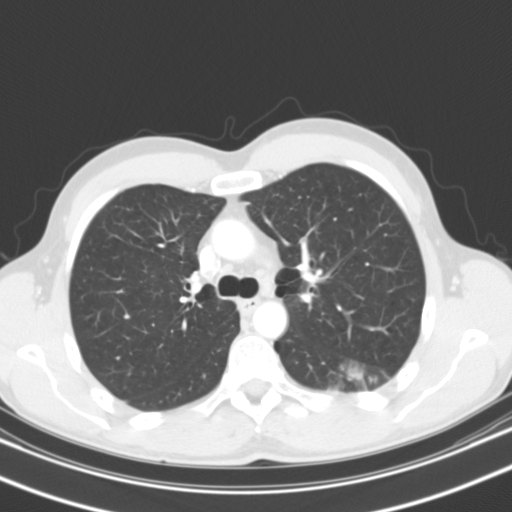
Chest CT, axial plane, 130 kVp, kernel B31s. Slice 78/119 from the bottom of the scan; thickness 3.00 mm; image width 333 mm.
Pulmonary nodule outlined by all four readers; box left=328, top=360, right=379, bottom=391 (the union of the readers' outlines on this slice); longest diameter on this slice 22.5 mm on average over the four outlines (9.9–33.3 mm). The readers' prevailing ratings and who disagreed, for the whole nodule: texture 5/5 (solid) by three of four readers; the rest gave 4/5 (one); margin 4/5 by two of four readers; the rest gave 1/5 (indistinct) (one), 3/5 (one); sphericity 4/5 by two of four readers; the rest gave 3/5 (ovoid) (one), 5/5 (round) (one); calcification absent, all four readers agreeing; internal structure soft tissue by three of four readers, air (one); subtlety 5/5 from all four readers; malignancy likelihood 5/5 by two of four readers; the rest gave 2/5 (one), 4/5 (one). Scale key (1–5): texture non-solid→solid, margin indistinct→circumscribed, sphericity linear→round, subtlety extremely subtle→obvious, malignancy likelihood highly unlikely→highly suspicious of cancer. Box edges are in pixels from the top-left corner of the image.